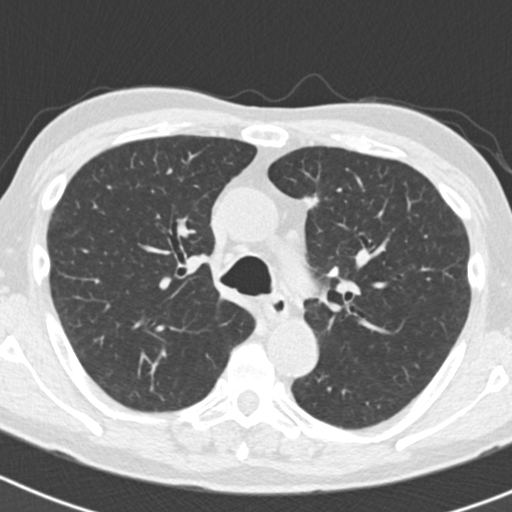
Chest CT, axial plane, 120 kVp, kernel B30f. Slice 130/186 from the bottom of the scan; thickness 2.00 mm; image width 300 mm.
Pulmonary nodule outlined by two of the four readers; box left=302, top=193, right=319, bottom=210 (the union of the readers' outlines on this slice); median longest diameter on this slice 10.4 mm (readers' outlines 10.1–10.8 mm). Median ratings and the readers' spread, for the whole nodule: texture 4/5 at the median of two readers, spread 3/5 (part-solid) to 5/5 (solid); margin 3/5 at the median of two readers, spread 2/5 to 4/5; sphericity 3/5 (ovoid), both readers agreeing; calcification absent from both readers; internal structure soft tissue from both readers; median subtlety 3.5/5 (readers ranged 3–4); malignancy likelihood 3.5/5 at the median of two readers, spread 3–4. Scale key (1–5): texture non-solid→solid, margin indistinct→circumscribed, sphericity linear→round, subtlety extremely subtle→obvious, malignancy likelihood highly unlikely→highly suspicious of cancer. Box edges are in pixels from the top-left corner of the image.